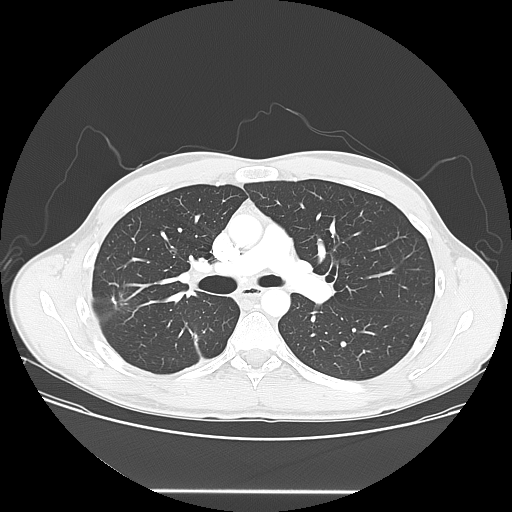
Axial chest CT slice 98 of 150 (counted from the lowest slice); tube voltage 120 kVp, convolution kernel LUNG; slices 2.50 mm thick, image width 400 mm.
Pulmonary nodule at left=341, top=258, right=347, bottom=263 (box = the union of the readers' outlines on this slice), outlined by two of the four readers; median longest diameter on this slice 5.4 mm (readers' outlines 5.2–5.6 mm). Ratings, median across the readers with their spread, for the whole nodule: texture 5/5 (solid), both readers agreeing; margin 4.5/5 at the median of two readers, spread 4/5 to 5/5 (circumscribed); sphericity 3/5 (ovoid) at the median of two readers, spread 1/5 (linear) to 5/5 (round); calcification absent from both readers; internal structure soft tissue from both readers; median subtlety 3.5/5 (readers ranged 3–4); malignancy likelihood 2/5, both readers agreeing. Scale key (1–5): texture non-solid→solid, margin indistinct→circumscribed, sphericity linear→round, subtlety extremely subtle→obvious, malignancy likelihood highly unlikely→highly suspicious of cancer. Box edges are in pixels from the top-left corner of the image.